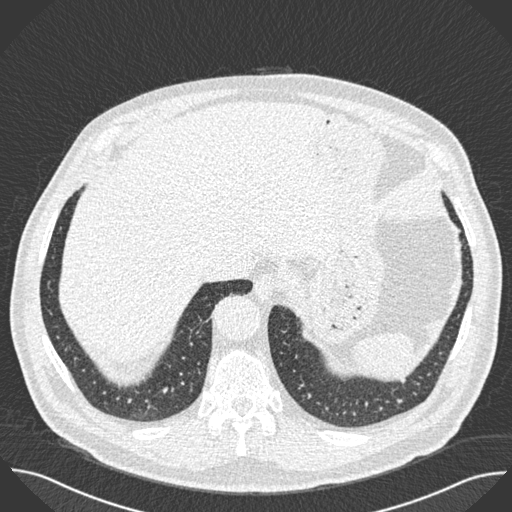
Axial slice 161 of 493 of a chest CT (slice 1 is the lowest), reconstructed with the B30f kernel at 120 kVp; 0.75 mm slice thickness and 390 mm image width.
Pulmonary nodule at left=400, top=378, right=406, bottom=384 (box = that reader's outline on this slice), outlined by one of the four readers; longest diameter on this slice 5.5 mm. Ratings by that reader, for the whole nodule: texture 5/5 (solid); margin 4/5; sphericity 4/5; calcification absent; internal structure soft tissue; subtlety 3/5; malignancy likelihood 3/5. Scale key (1–5): texture non-solid→solid, margin indistinct→circumscribed, sphericity linear→round, subtlety extremely subtle→obvious, malignancy likelihood highly unlikely→highly suspicious of cancer. Box edges are in pixels from the top-left corner of the image.